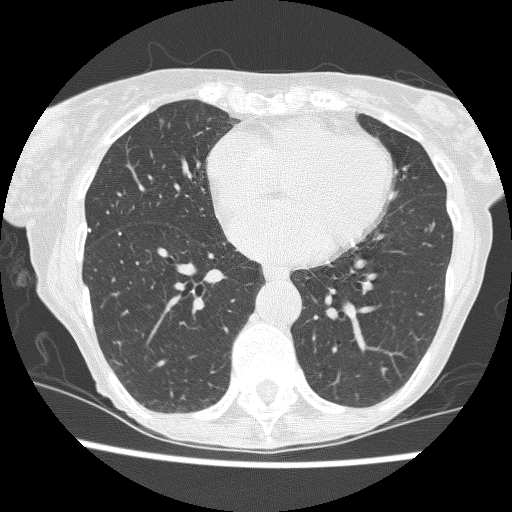
One axial slice (102 of 240, counting up from the lowest) of a chest CT acquired at 120 kVp with the BONE kernel; the image is 290 mm wide and the slice is 1.25 mm thick.
Pulmonary nodule outlined by all four readers, three of them on this slice; box left=159, top=118, right=166, bottom=125 (the union of the readers' outlines on this slice); longest diameter on this slice 4.3 mm on average over the three outlines (3.8–4.6 mm). The readers' prevailing ratings and who disagreed, for the whole nodule: most readers (three of four) put texture at 4/5, others 5/5 (solid) (one); most readers (three of four) put margin at 4/5, others 2/5 (one); sphericity 3/5 (ovoid) by two of four readers; the rest gave 4/5 (one), 5/5 (round) (one); calcification absent, all four readers agreeing; internal structure soft tissue, all four readers agreeing; subtlety split among the readers: 3/5 (two), 4/5 (two); malignancy likelihood 3/5 by two of four readers; the rest gave 2/5 (one), 4/5 (one). Scale key (1–5): texture non-solid→solid, margin indistinct→circumscribed, sphericity linear→round, subtlety extremely subtle→obvious, malignancy likelihood highly unlikely→highly suspicious of cancer. Box edges are in pixels from the top-left corner of the image.